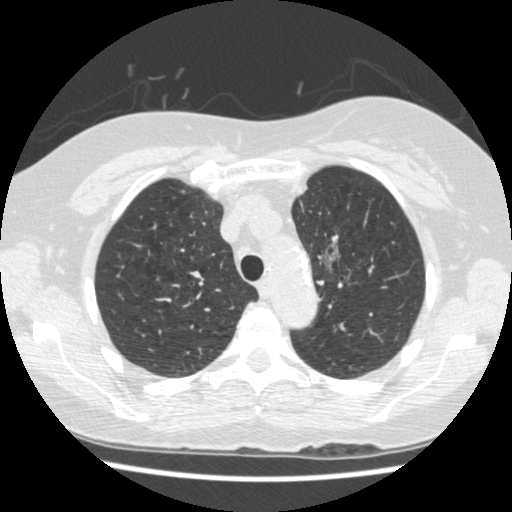
Axial slice 355 of 474 of a chest CT (slice 1 is the lowest), reconstructed with the STANDARD kernel at 120 kVp; 1.25 mm slice thickness and 320 mm image width.
Pulmonary nodule at left=323, top=245, right=339, bottom=270 (box = that reader's outline on this slice), outlined by one of the four readers; longest diameter on this slice 15.9 mm. That reader's ratings, for the whole nodule: texture 1/5 (non-solid); margin 2/5; sphericity 3/5 (ovoid); calcification absent; internal structure soft tissue; subtlety 3/5; malignancy likelihood 2/5. Scale key (1–5): texture non-solid→solid, margin indistinct→circumscribed, sphericity linear→round, subtlety extremely subtle→obvious, malignancy likelihood highly unlikely→highly suspicious of cancer. Box edges are in pixels from the top-left corner of the image.